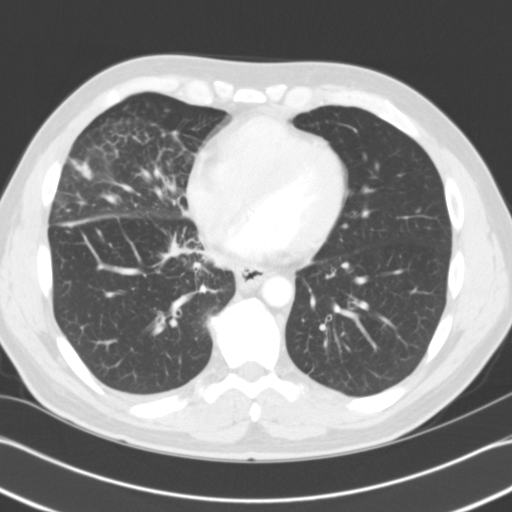
Axial chest CT slice 53 of 121 (counted from the lowest slice); 3.00 mm thick, image width 345 mm. Pulmonary nodule at left=71, top=159, right=92, bottom=180 (box = that reader's outline on this slice), outlined by one of the four readers; longest diameter on this slice 19.1 mm. Ratings by that reader, for the whole nodule: texture 4/5; margin 3/5; sphericity 2/5; calcification absent; internal structure soft tissue; subtlety 5/5; malignancy likelihood 2/5. Scale key (1–5): texture non-solid→solid, margin indistinct→circumscribed, sphericity linear→round, subtlety extremely subtle→obvious, malignancy likelihood highly unlikely→highly suspicious of cancer. Box edges are in pixels from the top-left corner of the image.
Tube voltage 120 kVp; convolution kernel B31f.